Axial slice 20 of 95 of a chest CT (slice 1 is the lowest), reconstructed with the STANDARD kernel at 120 kVp; 2.50 mm slice thickness and 440 mm image width.
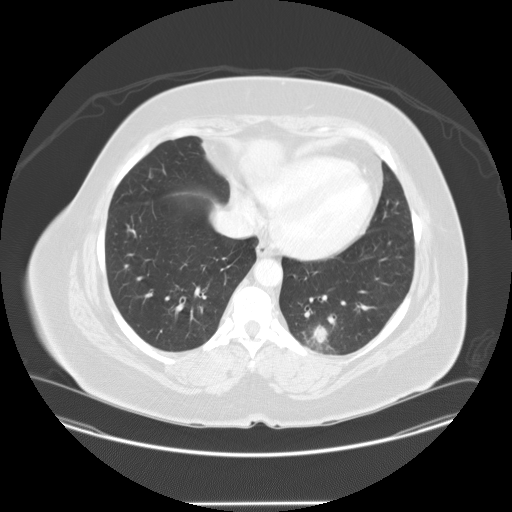
Pulmonary nodule at left=310, top=324, right=329, bottom=343 (box = the union of the readers' outlines on this slice), outlined by all four readers; median longest diameter on this slice 15.9 mm (readers' outlines 14.2–17.9 mm). Ratings, median across the readers with their spread, for the whole nodule: median texture 5/5 (solid) (readers ranged 4/5 to 5/5 (solid)); margin 3.5/5 at the median of four readers, spread 3/5 to 5/5 (circumscribed); median sphericity 4.5/5 (readers ranged 3/5 (ovoid) to 5/5 (round)); calcification absent from all four readers; internal structure soft tissue from all four readers; median subtlety 4.5/5 (readers ranged 3–5); malignancy likelihood 4/5 at the median of four readers, spread 2–4. Scale key (1–5): texture non-solid→solid, margin indistinct→circumscribed, sphericity linear→round, subtlety extremely subtle→obvious, malignancy likelihood highly unlikely→highly suspicious of cancer. Box edges are in pixels from the top-left corner of the image.